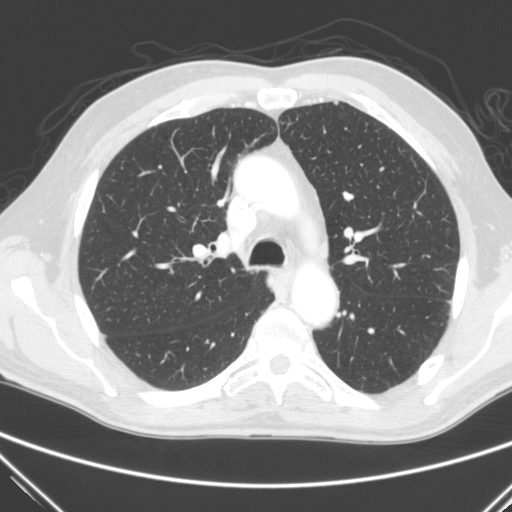
One axial slice (178 of 290, counting up from the lowest) of a chest CT acquired at 120 kVp with the C kernel; the image is 349 mm wide and the slice is 2.00 mm thick.
Pulmonary nodule outlined by one of the four readers; box left=334, top=102, right=338, bottom=105 (that reader's outline on this slice); longest diameter on this slice 3.0 mm. That reader's ratings, for the whole nodule: texture 5/5 (solid); margin 5/5 (circumscribed); sphericity 5/5 (round); calcification absent; internal structure soft tissue; subtlety 5/5; malignancy likelihood 3/5. Scale key (1–5): texture non-solid→solid, margin indistinct→circumscribed, sphericity linear→round, subtlety extremely subtle→obvious, malignancy likelihood highly unlikely→highly suspicious of cancer. Box edges are in pixels from the top-left corner of the image.